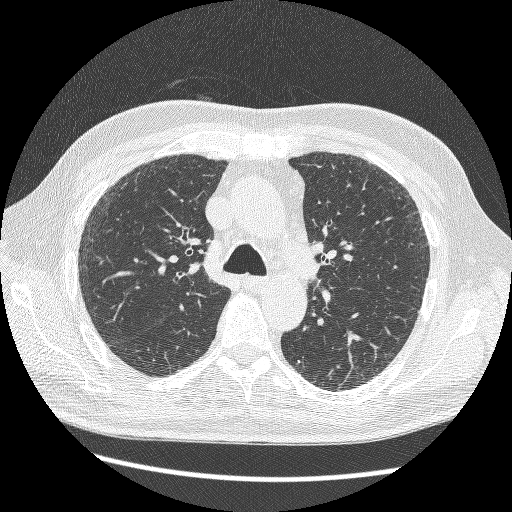
Slice 182/264 of a chest CT, counting up from the lowest; image width 360 mm, slice thickness 1.25 mm. No nodule 3 mm or larger was outlined here by any reader.
Acquired at 120 kVp and reconstructed with the BONE kernel.